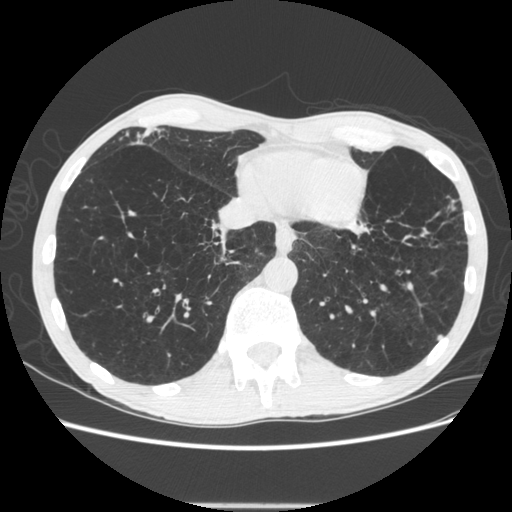
One axial slice (169 of 605, counting up from the lowest) of a chest CT acquired at 120 kVp with the STANDARD kernel; the image is 360 mm wide and the slice is 1.25 mm thick.
Pulmonary nodule, outlined by one of the four readers. Box on this slice left=438, top=336, right=443, bottom=341, that reader's outline on this slice; longest diameter on this slice 4.5 mm. Ratings by that reader, for the whole nodule: texture 5/5 (solid); margin 5/5 (circumscribed); sphericity 4/5; calcification absent; internal structure soft tissue; subtlety 3/5; malignancy likelihood 3/5. Scale key (1–5): texture non-solid→solid, margin indistinct→circumscribed, sphericity linear→round, subtlety extremely subtle→obvious, malignancy likelihood highly unlikely→highly suspicious of cancer. Box edges are in pixels from the top-left corner of the image.